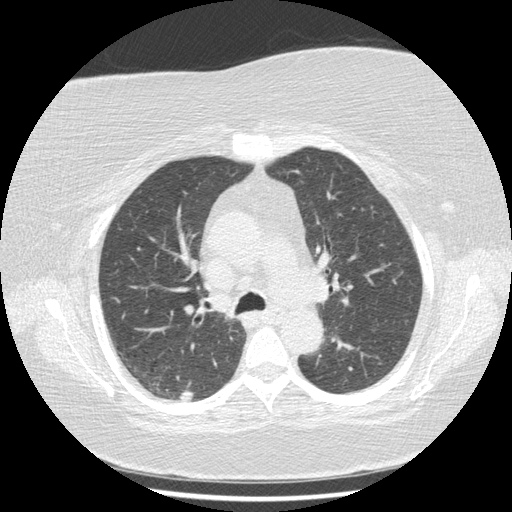
One axial slice (294 of 417, counting up from the lowest) of a chest CT acquired at 120 kVp with the STANDARD kernel; the image is 360 mm wide and the slice is 1.25 mm thick.
Pulmonary nodule at left=179, top=391, right=194, bottom=402 (box = the union of the readers' outlines on this slice), outlined by all four readers; longest diameter on this slice 10.3 mm on average over the four outlines (9.1–11.6 mm). Ratings, by the readers' most common answer with dissent counted, for the whole nodule: texture 5/5 (solid) from all four readers; margin 5/5 (circumscribed) by three of four readers; the rest gave 4/5 (one); sphericity 5/5 (round) by two of four readers; the rest gave 3/5 (ovoid) (one), 4/5 (one); calcification absent, all four readers agreeing; internal structure soft tissue from all four readers; subtlety 5/5 by two of four readers; the rest gave 3/5 (one), 4/5 (one); malignancy likelihood 4/5 by two of four readers; the rest gave 2/5 (one), 3/5 (one). Scale key (1–5): texture non-solid→solid, margin indistinct→circumscribed, sphericity linear→round, subtlety extremely subtle→obvious, malignancy likelihood highly unlikely→highly suspicious of cancer. Box edges are in pixels from the top-left corner of the image.